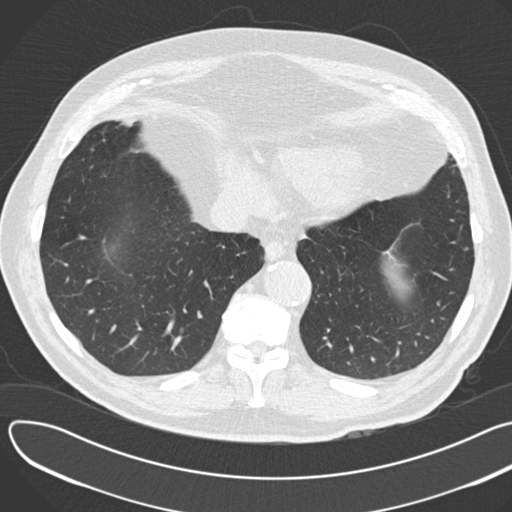
Chest CT, axial plane, 120 kVp, kernel B30f. Slice 57/190 from the bottom of the scan; thickness 2.00 mm; image width 380 mm.
Pulmonary nodule, outlined by one of the four readers. Box on this slice left=464, top=247, right=468, bottom=251, that reader's outline on this slice; longest diameter on this slice 3.7 mm. That reader's ratings, for the whole nodule: texture 4/5; margin 4/5; sphericity 3/5 (ovoid); calcification absent; internal structure soft tissue; subtlety 3/5; malignancy likelihood 3/5. Scale key (1–5): texture non-solid→solid, margin indistinct→circumscribed, sphericity linear→round, subtlety extremely subtle→obvious, malignancy likelihood highly unlikely→highly suspicious of cancer. Box edges are in pixels from the top-left corner of the image.